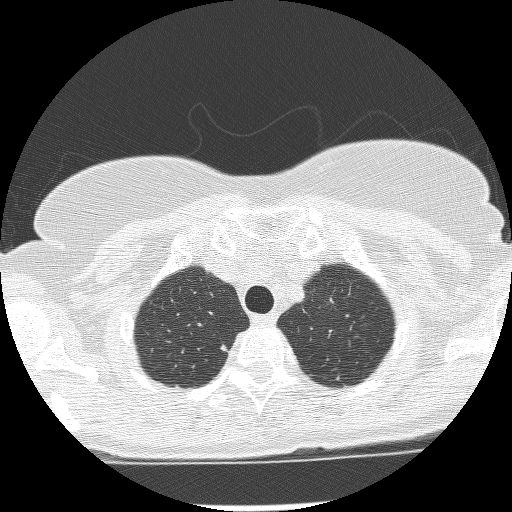
One axial slice (210 of 239, counting up from the lowest) of a chest CT acquired at 120 kVp with the BONE kernel; the image is 300 mm wide and the slice is 1.25 mm thick.
Pulmonary nodule, outlined by three of the four readers. Box on this slice left=220, top=343, right=228, bottom=352, the union of the readers' outlines on this slice; median longest diameter on this slice 5.2 mm (readers' outlines 4.7–5.2 mm). Ratings, median across the readers with their spread, for the whole nodule: texture 5/5 (solid) from all three readers; median margin 5/5 (circumscribed) (readers ranged 4/5 to 5/5 (circumscribed)); sphericity 4/5 at the median of three readers, spread 2/5 to 5/5 (round); calcification absent, all three readers agreeing; internal structure soft tissue, all three readers agreeing; median subtlety 3/5 (readers ranged 3–4); malignancy likelihood 3/5 at the median of three readers, spread 2–3. Scale key (1–5): texture non-solid→solid, margin indistinct→circumscribed, sphericity linear→round, subtlety extremely subtle→obvious, malignancy likelihood highly unlikely→highly suspicious of cancer. Box edges are in pixels from the top-left corner of the image.